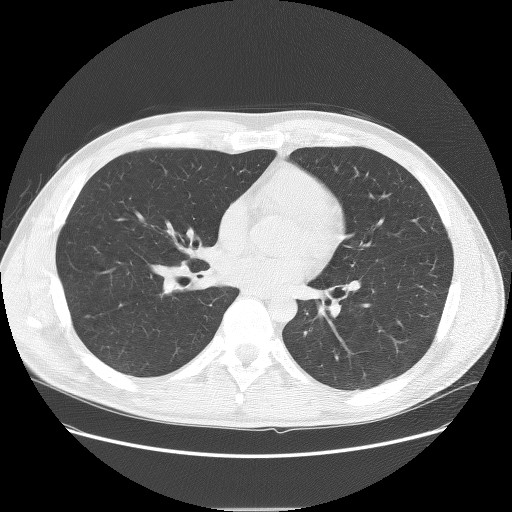
This is axial slice 55 of 121 (slice 1 is the lowest) of a chest CT; the image is 390 mm wide and the slice is 2.50 mm thick. Pulmonary nodule at left=84, top=315, right=90, bottom=319 (box = that reader's outline on this slice), outlined by one of the four readers; longest diameter on this slice 4.8 mm. That reader's ratings, for the whole nodule: texture 4/5; margin 5/5 (circumscribed); sphericity 4/5; calcification absent; internal structure soft tissue; subtlety 3/5; malignancy likelihood 3/5. Scale key (1–5): texture non-solid→solid, margin indistinct→circumscribed, sphericity linear→round, subtlety extremely subtle→obvious, malignancy likelihood highly unlikely→highly suspicious of cancer. Box edges are in pixels from the top-left corner of the image.
Scan settings: 140 kVp, BONE reconstruction kernel.